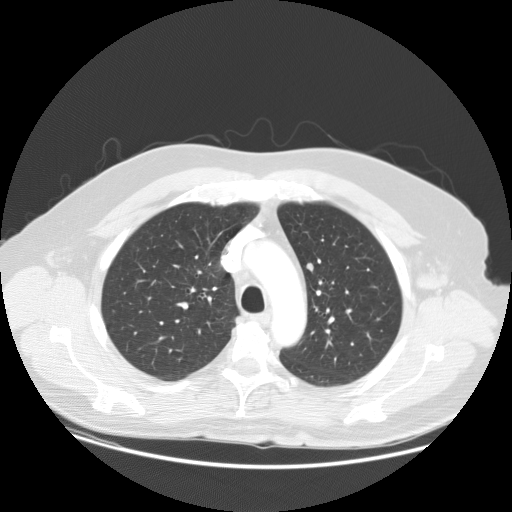
Axial chest CT slice 81 of 115 (counted from the lowest slice); tube voltage 120 kVp, convolution kernel STANDARD; slices 2.50 mm thick, image width 420 mm.
Pulmonary nodule outlined by all four readers; box left=306, top=263, right=314, bottom=272 (the union of the readers' outlines on this slice); longest diameter on this slice 8.2 mm on average over the four outlines (7.7–8.4 mm). Ratings, by the readers' most common answer with dissent counted, for the whole nodule: texture 5/5 (solid), all four readers agreeing; margin split among the readers: 4/5 (two), 5/5 (circumscribed) (two); most readers (three of four) put sphericity at 4/5, others 3/5 (ovoid) (one); calcification absent from all four readers; internal structure soft tissue, all four readers agreeing; subtlety 3/5 by three of four readers; the rest gave 4/5 (one); most readers (three of four) put malignancy likelihood at 3/5, others 2/5 (one). Scale key (1–5): texture non-solid→solid, margin indistinct→circumscribed, sphericity linear→round, subtlety extremely subtle→obvious, malignancy likelihood highly unlikely→highly suspicious of cancer. Box edges are in pixels from the top-left corner of the image.